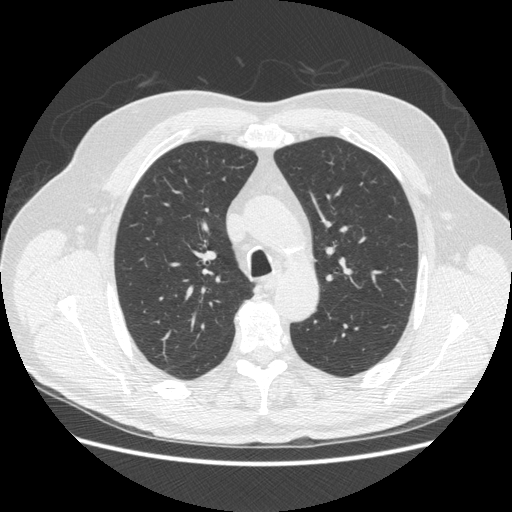
Axial chest CT slice 355 of 503 (counted from the lowest slice); 1.25 mm thick, image width 380 mm. Pulmonary nodule, outlined by all four readers. Box on this slice left=155, top=215, right=164, bottom=224, the union of the readers' outlines on this slice; longest diameter on this slice 6.5 mm on average over the four outlines (4.8–8.5 mm). The readers' prevailing ratings and who disagreed, for the whole nodule: most readers (three of four) put texture at 1/5 (non-solid), others 3/5 (part-solid) (one); margin split among the readers: 2/5 (one), 3/5 (one), 4/5 (one), 5/5 (circumscribed) (one); sphericity split among the readers: 4/5 (two), 5/5 (round) (two); calcification absent from all four readers; internal structure soft tissue from all four readers; subtlety 1/5 by two of four readers; the rest gave 2/5 (one), 5/5 (one); malignancy likelihood split among the readers: 2/5 (two), 4/5 (two). Scale key (1–5): texture non-solid→solid, margin indistinct→circumscribed, sphericity linear→round, subtlety extremely subtle→obvious, malignancy likelihood highly unlikely→highly suspicious of cancer. Box edges are in pixels from the top-left corner of the image.
Acquired at 120 kVp and reconstructed with the STANDARD kernel.